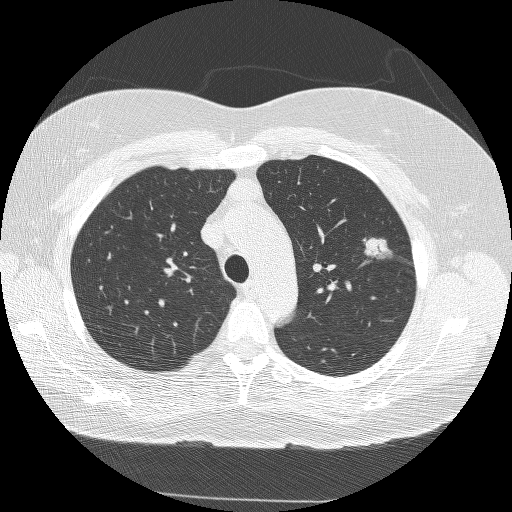
One axial slice (189 of 245, counting up from the lowest) of a chest CT acquired at 120 kVp with the BONE kernel; the image is 340 mm wide and the slice is 1.25 mm thick.
Pulmonary nodule outlined by all four readers; box left=362, top=237, right=393, bottom=260 (the union of the readers' outlines on this slice); longest diameter on this slice 20.2–21.2 mm across the four outlines. The readers' ratings, as ranges where they differ, for the whole nodule: texture from 4/5 to 5/5 (solid) across the four readers; margin from 3/5 to 4/5 across the four readers; sphericity from 3/5 (ovoid) to 5/5 (round) across the four readers; calcification absent, all four readers agreeing; internal structure soft tissue, all four readers agreeing; subtlety 5/5 from all four readers; malignancy likelihood 5/5 from all four readers. Scale key (1–5): texture non-solid→solid, margin indistinct→circumscribed, sphericity linear→round, subtlety extremely subtle→obvious, malignancy likelihood highly unlikely→highly suspicious of cancer. Box edges are in pixels from the top-left corner of the image.